Chest CT, axial plane, 130 kVp, kernel B31s. Slice 84/107 from the bottom of the scan; thickness 3.00 mm; image width 380 mm.
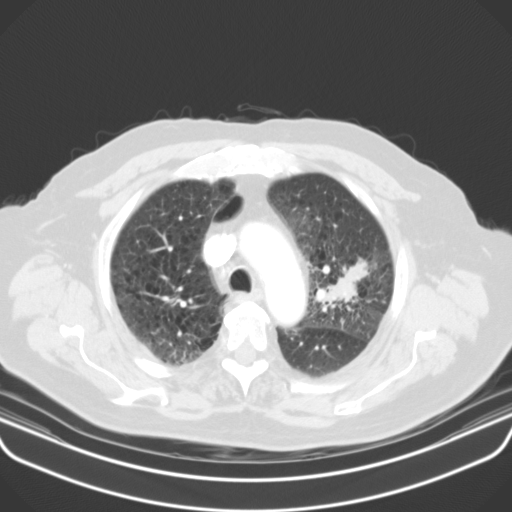
This slice carries no reader outline of a nodule 3 mm or larger.